Axial slice 224 of 290 of a chest CT (slice 1 is the lowest), reconstructed with the D kernel at 120 kVp; 1.00 mm slice thickness and 313 mm image width.
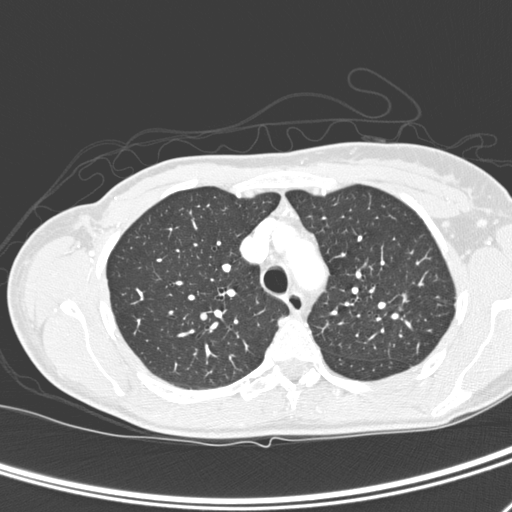
Two pulmonary nodules on this slice, listed from the image's left to its right. (1) Pulmonary nodule at left=200, top=312, right=207, bottom=321 (box = the union of the readers' outlines on this slice), outlined by all four readers; median longest diameter on this slice 5.1 mm (readers' outlines 3.9–5.3 mm). Median ratings and the readers' spread, for the whole nodule: texture 5/5 (solid) from all four readers; margin 5/5 (circumscribed), all four readers agreeing; sphericity 5/5 (round), all four readers agreeing; calcification absent, all four readers agreeing; internal structure soft tissue, all four readers agreeing; subtlety 3/5 at the median of four readers, spread 2–5; median malignancy likelihood 2.5/5 (readers ranged 1–4). (2) Pulmonary nodule outlined by one of the four readers; box left=397, top=306, right=404, bottom=311 (that reader's outline on this slice); longest diameter on this slice 4.9 mm. That reader's ratings, for the whole nodule: texture 5/5 (solid); margin 5/5 (circumscribed); sphericity 3/5 (ovoid); calcification absent; internal structure soft tissue; subtlety 3/5; malignancy likelihood 3/5. Scale key (1–5): texture non-solid→solid, margin indistinct→circumscribed, sphericity linear→round, subtlety extremely subtle→obvious, malignancy likelihood highly unlikely→highly suspicious of cancer. Box edges are in pixels from the top-left corner of the image.